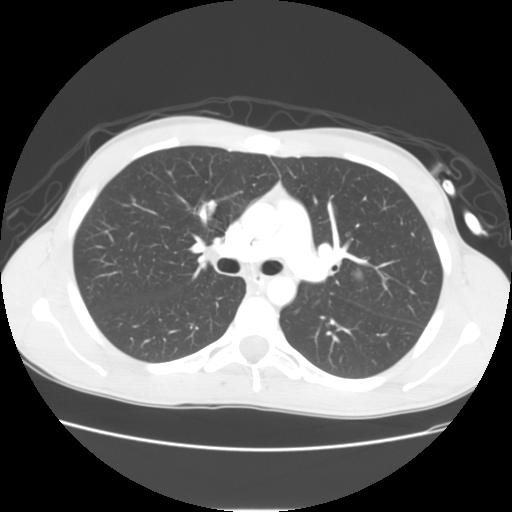
Axial chest CT slice 72 of 114 (counted from the lowest slice); tube voltage 120 kVp, convolution kernel STANDARD; slices 2.50 mm thick, image width 340 mm.
Pulmonary nodule outlined by all four readers, two of them on this slice; box left=354, top=269, right=363, bottom=282 (the union of the readers' outlines on this slice); longest diameter on this slice 8.2 mm on average over the two outlines (7.6–8.9 mm). Ratings, by the readers' most common answer with dissent counted, for the whole nodule: most readers (three of four) put texture at 5/5 (solid), others 4/5 (one); margin split among the readers: 4/5 (two), 5/5 (circumscribed) (two); sphericity split among the readers: 3/5 (ovoid) (two), 5/5 (round) (two); calcification absent from all four readers; internal structure soft tissue from all four readers; most readers (three of four) put subtlety at 5/5, others 3/5 (one); malignancy likelihood split among the readers: 2/5 (one), 3/5 (one), 4/5 (one), 5/5 (one). Scale key (1–5): texture non-solid→solid, margin indistinct→circumscribed, sphericity linear→round, subtlety extremely subtle→obvious, malignancy likelihood highly unlikely→highly suspicious of cancer. Box edges are in pixels from the top-left corner of the image.